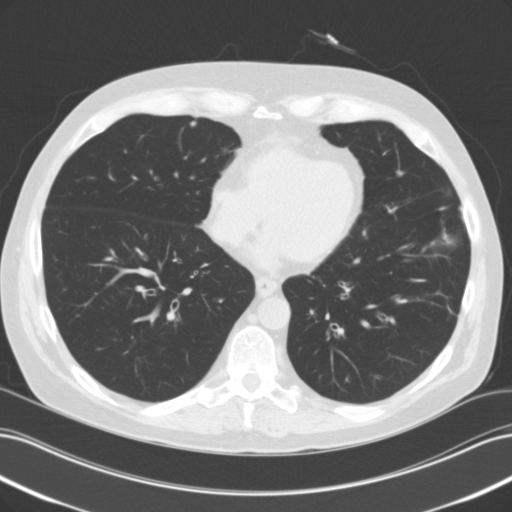
Axial chest CT slice 45 of 118 (counted from the lowest slice); tube voltage 120 kVp, convolution kernel B31f; slices 3.00 mm thick, image width 362 mm.
Pulmonary nodule at left=189, top=120, right=198, bottom=128 (box = the union of the readers' outlines on this slice), outlined by three of the four readers; longest diameter on this slice 5.4–6.5 mm across the three outlines. Ratings across the readers, for the whole nodule: texture from 4/5 to 5/5 (solid) across the three readers; margin 4/5, all three readers agreeing; sphericity from 2/5 to 4/5 across the three readers; calcification absent, all three readers agreeing; internal structure soft tissue from all three readers; subtlety from 1/5 to 5/5 across the three readers; malignancy likelihood from 2/5 to 3/5 across the three readers. Scale key (1–5): texture non-solid→solid, margin indistinct→circumscribed, sphericity linear→round, subtlety extremely subtle→obvious, malignancy likelihood highly unlikely→highly suspicious of cancer. Box edges are in pixels from the top-left corner of the image.